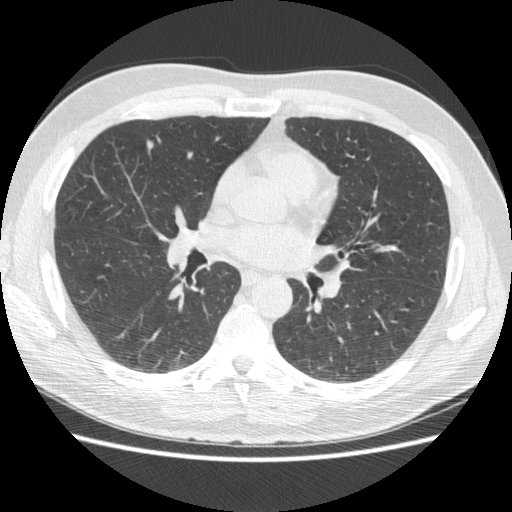
One axial slice (264 of 477, counting up from the lowest) of a chest CT acquired at 120 kVp with the STANDARD kernel; the image is 360 mm wide and the slice is 1.25 mm thick.
Pulmonary nodule, outlined by three of the four readers. Box on this slice left=146, top=139, right=154, bottom=155, the union of the readers' outlines on this slice; median longest diameter on this slice 10.8 mm (readers' outlines 7.2–11.4 mm). Ratings, median across the readers with their spread, for the whole nodule: texture 5/5 (solid) from all three readers; margin 4/5 at the median of three readers, spread 4/5 to 5/5 (circumscribed); sphericity 4/5 at the median of three readers, spread 2/5 to 5/5 (round); calcification absent from all three readers; internal structure soft tissue from all three readers; subtlety 4/5 at the median of three readers, spread 3–5; malignancy likelihood 3/5 at the median of three readers, spread 2–3. Scale key (1–5): texture non-solid→solid, margin indistinct→circumscribed, sphericity linear→round, subtlety extremely subtle→obvious, malignancy likelihood highly unlikely→highly suspicious of cancer. Box edges are in pixels from the top-left corner of the image.